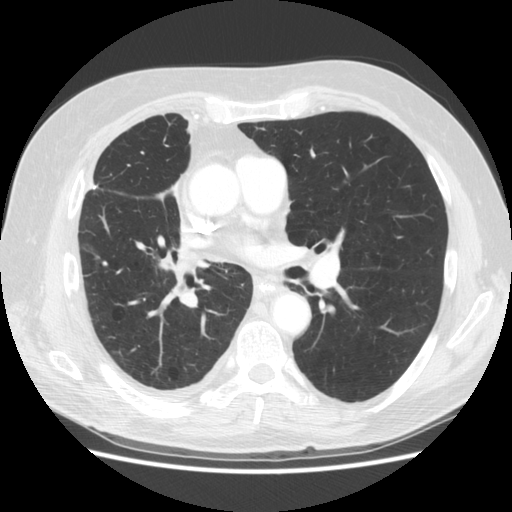
One axial slice (169 of 295, counting up from the lowest) of a chest CT acquired at 120 kVp with the STANDARD kernel; the image is 360 mm wide and the slice is 2.50 mm thick.
Pulmonary nodule, outlined by all four readers. Box on this slice left=101, top=260, right=109, bottom=267, the union of the readers' outlines on this slice; median longest diameter on this slice 5.4 mm (readers' outlines 3.8–6.0 mm). Ratings, median across the readers with their spread, for the whole nodule: texture 5/5 (solid) from all four readers; margin 5/5 (circumscribed) from all four readers; sphericity 4.5/5 at the median of four readers, spread 4/5 to 5/5 (round); calcification: solid calcification (three), absent (one); internal structure soft tissue from all four readers; subtlety 5/5, all four readers agreeing; malignancy likelihood 1/5 from all four readers. Scale key (1–5): texture non-solid→solid, margin indistinct→circumscribed, sphericity linear→round, subtlety extremely subtle→obvious, malignancy likelihood highly unlikely→highly suspicious of cancer. Box edges are in pixels from the top-left corner of the image.